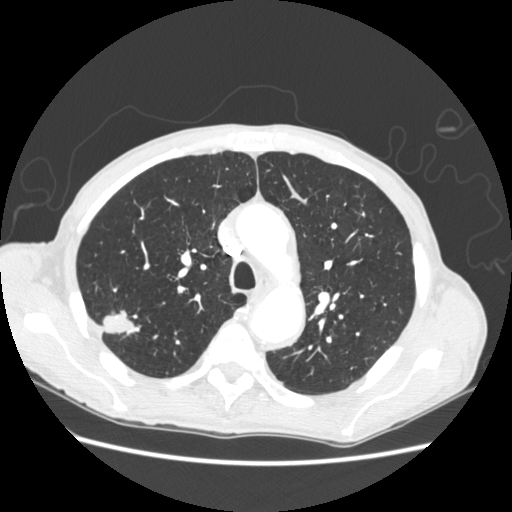
Axial chest CT slice 172 of 248 (counted from the lowest slice); 1.25 mm thick, image width 360 mm. Pulmonary nodule at left=102, top=309, right=142, bottom=335 (box = the union of the readers' outlines on this slice), outlined by all four readers; median longest diameter on this slice 23.5 mm (readers' outlines 21.8–28.7 mm). Median ratings and the readers' spread, for the whole nodule: texture 5/5 (solid) from all four readers; median margin 4.5/5 (readers ranged 2/5 to 5/5 (circumscribed)); median sphericity 3/5 (ovoid) (readers ranged 3/5 (ovoid) to 4/5); calcification absent from all four readers; internal structure soft tissue, all four readers agreeing; subtlety 5/5, all four readers agreeing; median malignancy likelihood 5/5 (readers ranged 3–5). Scale key (1–5): texture non-solid→solid, margin indistinct→circumscribed, sphericity linear→round, subtlety extremely subtle→obvious, malignancy likelihood highly unlikely→highly suspicious of cancer. Box edges are in pixels from the top-left corner of the image.
Scan settings: 120 kVp, STANDARD reconstruction kernel.